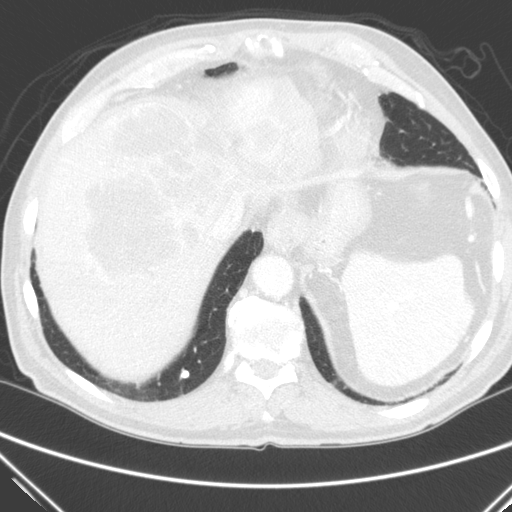
Axial chest CT slice 46 of 290 (counted from the lowest slice); 2.00 mm thick, image width 349 mm. Pulmonary nodule at left=179, top=370, right=189, bottom=378 (box = the union of the readers' outlines on this slice), outlined by three of the four readers; median longest diameter on this slice 7.0 mm (readers' outlines 6.1–7.4 mm). Median ratings and the readers' spread, for the whole nodule: texture 5/5 (solid) from all three readers; margin 5/5 (circumscribed) from all three readers; median sphericity 5/5 (round) (readers ranged 4/5 to 5/5 (round)); calcification: absent (two), solid calcification (one); internal structure soft tissue from all three readers; subtlety 5/5, all three readers agreeing; median malignancy likelihood 1/5 (readers ranged 1–3). Scale key (1–5): texture non-solid→solid, margin indistinct→circumscribed, sphericity linear→round, subtlety extremely subtle→obvious, malignancy likelihood highly unlikely→highly suspicious of cancer. Box edges are in pixels from the top-left corner of the image.
Acquired at 120 kVp and reconstructed with the C kernel.